Chest CT, axial plane, 120 kVp, kernel B30f. Slice 225/493 from the bottom of the scan; thickness 0.75 mm; image width 390 mm.
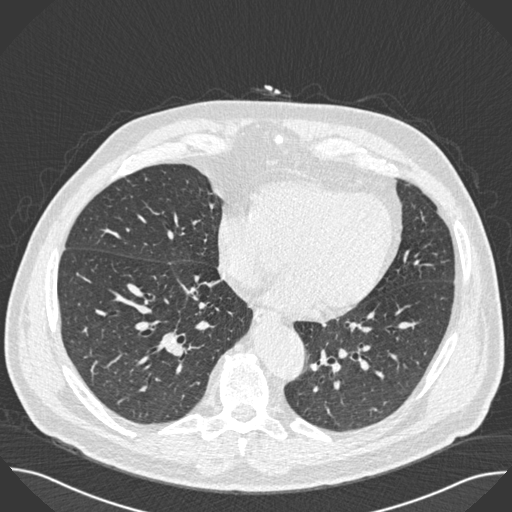
Pulmonary nodule at left=126, top=179, right=131, bottom=183 (box = the union of the readers' outlines on this slice), outlined by three of the four readers, two of them on this slice; median longest diameter on this slice 3.6 mm (readers' outlines 2.7–4.4 mm). Median ratings and the readers' spread, for the whole nodule: texture 5/5 (solid) from all three readers; margin 4/5 at the median of three readers, spread 1/5 (indistinct) to 5/5 (circumscribed); sphericity 4/5 at the median of three readers, spread 3/5 (ovoid) to 4/5; calcification absent from all three readers; internal structure soft tissue, all three readers agreeing; median subtlety 5/5 (readers ranged 3–5); malignancy likelihood 3/5, all three readers agreeing. Scale key (1–5): texture non-solid→solid, margin indistinct→circumscribed, sphericity linear→round, subtlety extremely subtle→obvious, malignancy likelihood highly unlikely→highly suspicious of cancer. Box edges are in pixels from the top-left corner of the image.